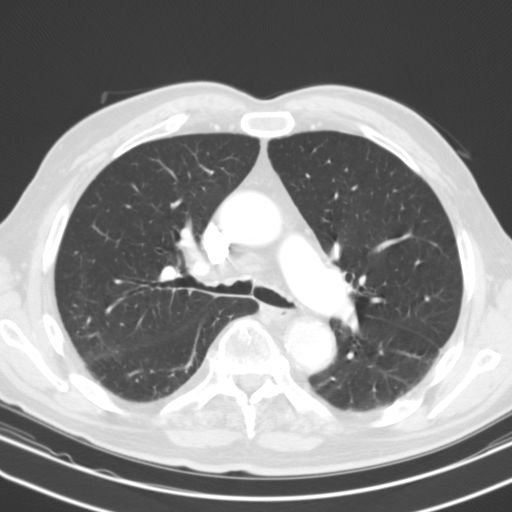
Axial chest CT slice 81 of 127 (counted from the lowest slice); 3.00 mm thick, image width 342 mm. Pulmonary nodule, outlined by two of the four readers. Box on this slice left=330, top=377, right=336, bottom=381, the union of the readers' outlines on this slice; median longest diameter on this slice 3.9 mm (readers' outlines 3.3–4.5 mm). Median ratings and the readers' spread, for the whole nodule: texture 5/5 (solid) from both readers; margin 4.5/5 at the median of two readers, spread 4/5 to 5/5 (circumscribed); median sphericity 3.5/5 (readers ranged 3/5 (ovoid) to 4/5); calcification solid calcification from both readers; internal structure soft tissue, both readers agreeing; median subtlety 4.5/5 (readers ranged 4–5); malignancy likelihood 1/5 from both readers. Scale key (1–5): texture non-solid→solid, margin indistinct→circumscribed, sphericity linear→round, subtlety extremely subtle→obvious, malignancy likelihood highly unlikely→highly suspicious of cancer. Box edges are in pixels from the top-left corner of the image.
Tube voltage 130 kVp; convolution kernel B31s.